Axial slice 47 of 162 of a chest CT (slice 1 is the lowest), reconstructed with the BONE kernel at 120 kVp; 1.25 mm slice thickness and 360 mm image width.
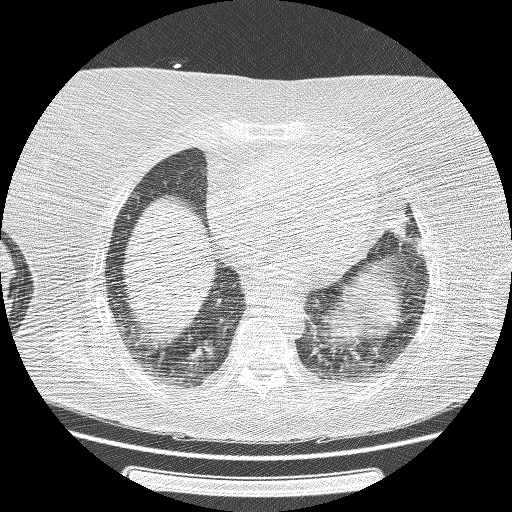
Pulmonary nodule at left=386, top=212, right=411, bottom=241 (box = the one reader's outline on this slice), outlined by two of the four readers, one of them on this slice; longest diameter on this slice 21.0 mm. Ratings, by the readers' most common answer with dissent counted, for the whole nodule: texture 5/5 (solid) from both readers; margin split among the readers: 3/5 (one), 4/5 (one); sphericity split among the readers: 3/5 (ovoid) (one), 4/5 (one); calcification absent from both readers; internal structure soft tissue from both readers; subtlety split among the readers: 4/5 (one), 5/5 (one); malignancy likelihood 3/5, both readers agreeing. Scale key (1–5): texture non-solid→solid, margin indistinct→circumscribed, sphericity linear→round, subtlety extremely subtle→obvious, malignancy likelihood highly unlikely→highly suspicious of cancer. Box edges are in pixels from the top-left corner of the image.